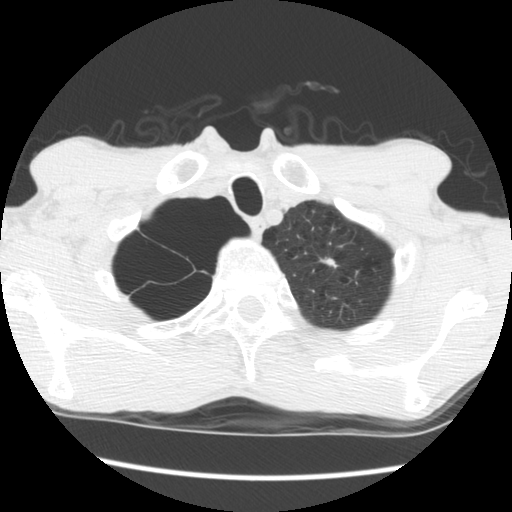
Slice 164/181 of a chest CT, counting up from the lowest; image width 330 mm, slice thickness 2.50 mm. Pulmonary nodule at left=316, top=256, right=337, bottom=268 (box = the union of the readers' outlines on this slice), outlined by all four readers; longest diameter on this slice 7.8–13.9 mm across the four outlines. The readers' ratings, as ranges where they differ, for the whole nodule: texture 5/5 (solid), all four readers agreeing; margin from 3/5 to 5/5 (circumscribed) across the four readers; sphericity from 2/5 to 3/5 (ovoid) across the four readers; calcification absent from all four readers; internal structure soft tissue from all four readers; subtlety from 3/5 to 4/5 across the four readers; malignancy likelihood rated between 2 and 4 out of 5 by the four readers. Scale key (1–5): texture non-solid→solid, margin indistinct→circumscribed, sphericity linear→round, subtlety extremely subtle→obvious, malignancy likelihood highly unlikely→highly suspicious of cancer. Box edges are in pixels from the top-left corner of the image.
Scan settings: 120 kVp, STANDARD reconstruction kernel.